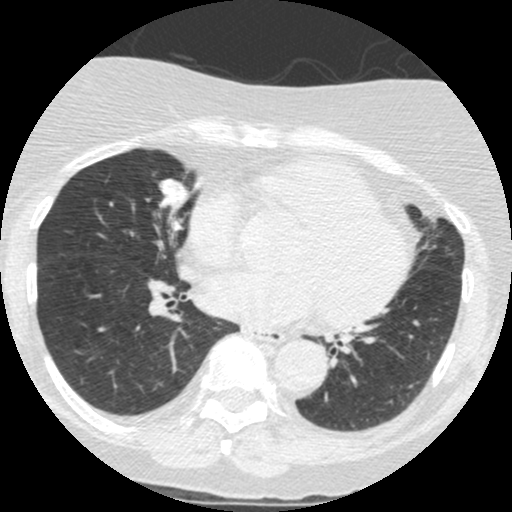
One axial slice (168 of 426, counting up from the lowest) of a chest CT acquired at 120 kVp with the STANDARD kernel; the image is 280 mm wide and the slice is 1.25 mm thick.
Pulmonary nodule, outlined by all four readers. Box on this slice left=158, top=179, right=189, bottom=212, the union of the readers' outlines on this slice; longest diameter on this slice 15.0–18.9 mm across the four outlines. Ratings across the readers, for the whole nodule: texture from 4/5 to 5/5 (solid) across the four readers; margin from 2/5 to 5/5 (circumscribed) across the four readers; sphericity from 3/5 (ovoid) to 5/5 (round) across the four readers; calcification: absent (three), non-central calcification (one); internal structure soft tissue from all four readers; subtlety rated between 3 and 5 out of 5 by the four readers; malignancy likelihood from 2/5 to 4/5 across the four readers. Scale key (1–5): texture non-solid→solid, margin indistinct→circumscribed, sphericity linear→round, subtlety extremely subtle→obvious, malignancy likelihood highly unlikely→highly suspicious of cancer. Box edges are in pixels from the top-left corner of the image.